Chest CT, axial plane, 120 kVp, kernel STANDARD. Slice 122/147 from the bottom of the scan; thickness 2.50 mm; image width 400 mm.
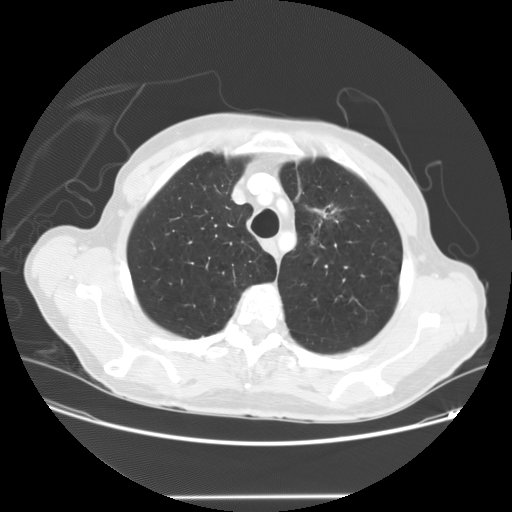
Pulmonary nodule at left=304, top=204, right=346, bottom=245 (box = the one reader's outline on this slice), outlined by all four readers, one of them on this slice; longest diameter on this slice 39.8 mm. Ratings, median across the readers with their spread, for the whole nodule: texture 4/5 at the median of four readers, spread 3/5 (part-solid) to 5/5 (solid); margin 3.5/5 at the median of four readers, spread 2/5 to 5/5 (circumscribed); sphericity 3/5 (ovoid), all four readers agreeing; calcification absent from all four readers; internal structure soft tissue from all four readers; median subtlety 5/5 (readers ranged 4–5); malignancy likelihood 4.5/5 at the median of four readers, spread 3–5. Scale key (1–5): texture non-solid→solid, margin indistinct→circumscribed, sphericity linear→round, subtlety extremely subtle→obvious, malignancy likelihood highly unlikely→highly suspicious of cancer. Box edges are in pixels from the top-left corner of the image.